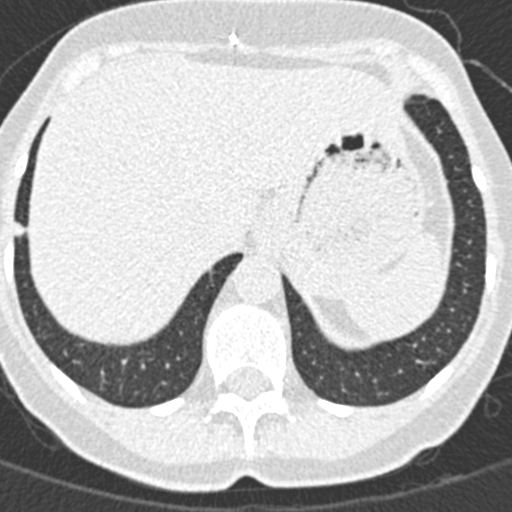
Axial slice 53 of 376 of a chest CT (slice 1 is the lowest), reconstructed with the B30f kernel at 120 kVp; 0.75 mm slice thickness and 236 mm image width.
Pulmonary nodule, outlined by all four readers. Box on this slice left=13, top=221, right=27, bottom=238, the union of the readers' outlines on this slice; the four outlines give a longest diameter on this slice between 6.9 and 7.9 mm. The readers' ratings, as ranges where they differ, for the whole nodule: texture from 4/5 to 5/5 (solid) across the four readers; margin from 4/5 to 5/5 (circumscribed) across the four readers; sphericity from 3/5 (ovoid) to 4/5 across the four readers; calcification absent from all four readers; internal structure soft tissue, all four readers agreeing; subtlety rated between 3 and 5 out of 5 by the four readers; malignancy likelihood rated between 2 and 4 out of 5 by the four readers. Scale key (1–5): texture non-solid→solid, margin indistinct→circumscribed, sphericity linear→round, subtlety extremely subtle→obvious, malignancy likelihood highly unlikely→highly suspicious of cancer. Box edges are in pixels from the top-left corner of the image.